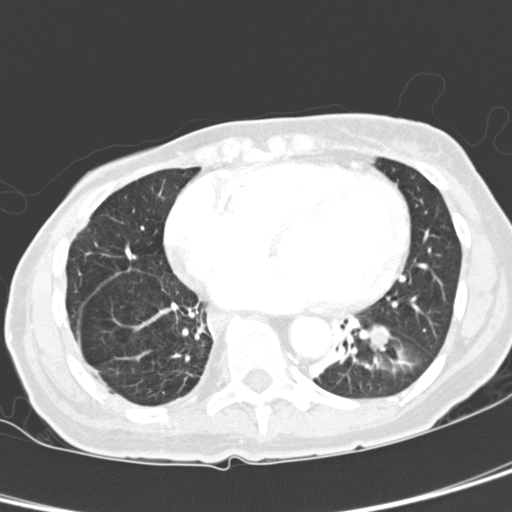
Chest CT, axial plane, 120 kVp, kernel D. Slice 138/321 from the bottom of the scan; thickness 2.00 mm; image width 285 mm.
Pulmonary nodule outlined by all four readers; box left=368, top=324, right=392, bottom=353 (the union of the readers' outlines on this slice); median longest diameter on this slice 15.4 mm (readers' outlines 12.3–16.3 mm). Ratings, median across the readers with their spread, for the whole nodule: median texture 4.5/5 (readers ranged 4/5 to 5/5 (solid)); margin 4.5/5 at the median of four readers, spread 3/5 to 5/5 (circumscribed); median sphericity 5/5 (round) (readers ranged 4/5 to 5/5 (round)); calcification absent from all four readers; internal structure soft tissue, all four readers agreeing; median subtlety 5/5 (readers ranged 4–5); malignancy likelihood 4/5 at the median of four readers, spread 2–5. Scale key (1–5): texture non-solid→solid, margin indistinct→circumscribed, sphericity linear→round, subtlety extremely subtle→obvious, malignancy likelihood highly unlikely→highly suspicious of cancer. Box edges are in pixels from the top-left corner of the image.